Axial chest CT slice 311 of 408 (counted from the lowest slice); tube voltage 120 kVp, convolution kernel B30f; slices 0.75 mm thick, image width 272 mm.
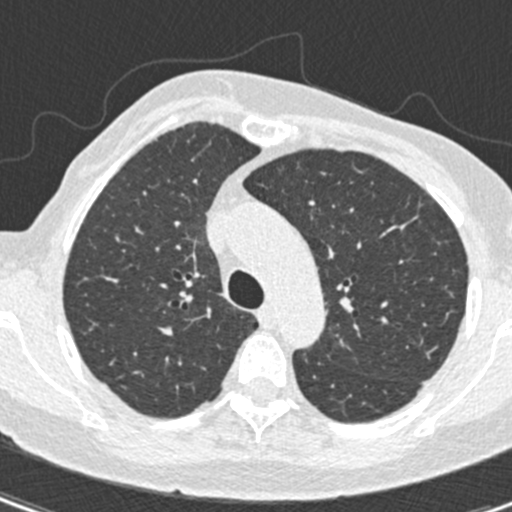
No nodule 3 mm or larger was outlined here by any reader.